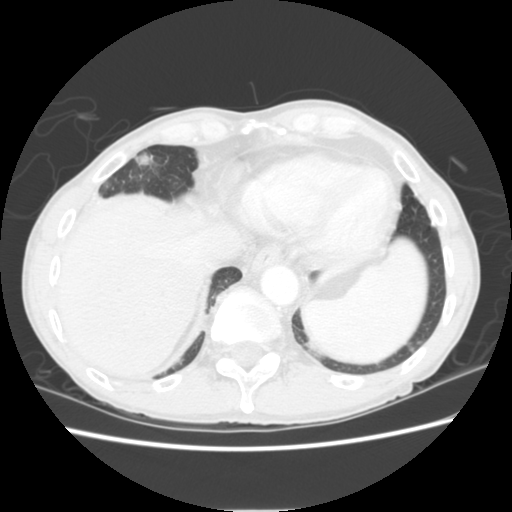
Slice 46/255 of a chest CT, counting up from the lowest; image width 340 mm, slice thickness 2.50 mm. Pulmonary nodule at left=136, top=150, right=153, bottom=166 (box = the union of the readers' outlines on this slice), outlined by all four readers; longest diameter on this slice 10.0–11.9 mm across the four outlines. Ratings across the readers, for the whole nodule: texture 5/5 (solid) from all four readers; margin from 4/5 to 5/5 (circumscribed) across the four readers; sphericity from 3/5 (ovoid) to 5/5 (round) across the four readers; calcification absent from all four readers; internal structure soft tissue from all four readers; subtlety 5/5, all four readers agreeing; malignancy likelihood rated between 3 and 5 out of 5 by the four readers. Scale key (1–5): texture non-solid→solid, margin indistinct→circumscribed, sphericity linear→round, subtlety extremely subtle→obvious, malignancy likelihood highly unlikely→highly suspicious of cancer. Box edges are in pixels from the top-left corner of the image.
Scan settings: 120 kVp, STANDARD reconstruction kernel.